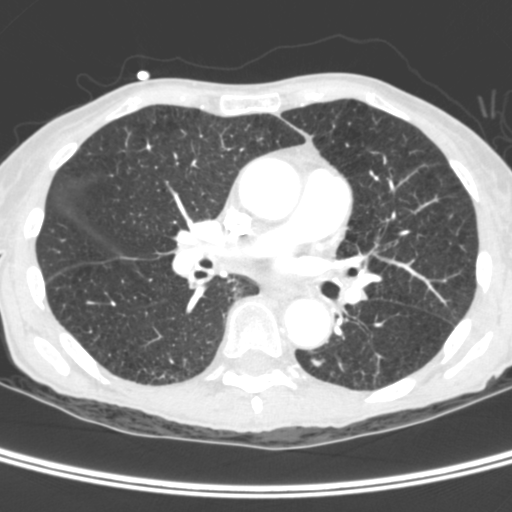
Chest CT, axial plane, 120 kVp, kernel C. Slice 202/400 from the bottom of the scan; thickness 1.50 mm; image width 270 mm.
Pulmonary nodule, outlined by three of the four readers. Box on this slice left=310, top=358, right=324, bottom=367, the union of the readers' outlines on this slice; median longest diameter on this slice 6.9 mm (readers' outlines 5.2–6.9 mm). Ratings, median across the readers with their spread, for the whole nodule: texture 5/5 (solid) from all three readers; median margin 4/5 (readers ranged 3/5 to 4/5); median sphericity 3/5 (ovoid) (readers ranged 2/5 to 3/5 (ovoid)); calcification absent from all three readers; internal structure soft tissue, all three readers agreeing; subtlety 3/5 at the median of three readers, spread 3–5; median malignancy likelihood 2/5 (readers ranged 1–4). Scale key (1–5): texture non-solid→solid, margin indistinct→circumscribed, sphericity linear→round, subtlety extremely subtle→obvious, malignancy likelihood highly unlikely→highly suspicious of cancer. Box edges are in pixels from the top-left corner of the image.